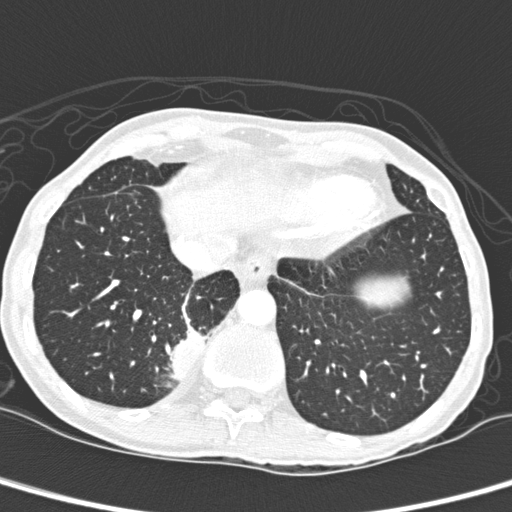
Axial slice 59 of 280 of a chest CT (slice 1 is the lowest), reconstructed with the D kernel at 120 kVp; 1.00 mm slice thickness and 289 mm image width.
Pulmonary nodule, outlined by two of the four readers. Box on this slice left=169, top=328, right=206, bottom=381, the union of the readers' outlines on this slice; longest diameter on this slice 30.5–31.3 mm across the two outlines. Ratings across the readers, for the whole nodule: texture 5/5 (solid) from both readers; margin 4/5, both readers agreeing; sphericity 3/5 (ovoid) from both readers; calcification absent from both readers; internal structure soft tissue from both readers; subtlety 5/5 from both readers; malignancy likelihood from 2/5 to 3/5 across the two readers. Scale key (1–5): texture non-solid→solid, margin indistinct→circumscribed, sphericity linear→round, subtlety extremely subtle→obvious, malignancy likelihood highly unlikely→highly suspicious of cancer. Box edges are in pixels from the top-left corner of the image.